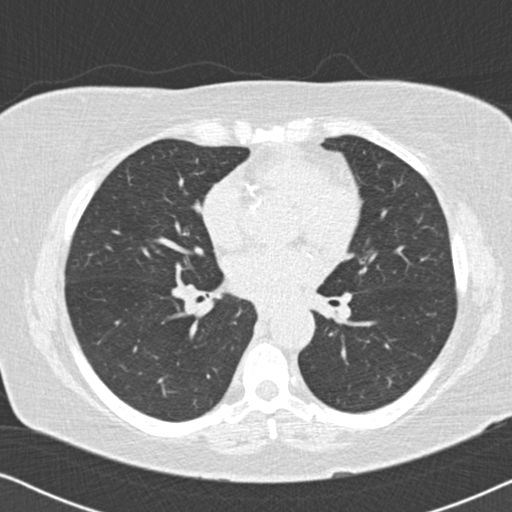
This is axial slice 103 of 177 (slice 1 is the lowest) of a chest CT; the image is 329 mm wide and the slice is 2.00 mm thick. The readers outlined no nodule of 3 mm or more on this slice.
Scan settings: 120 kVp, B30f reconstruction kernel.